Chest CT, axial plane, 120 kVp, kernel STANDARD. Slice 94/127 from the bottom of the scan; thickness 2.50 mm; image width 380 mm.
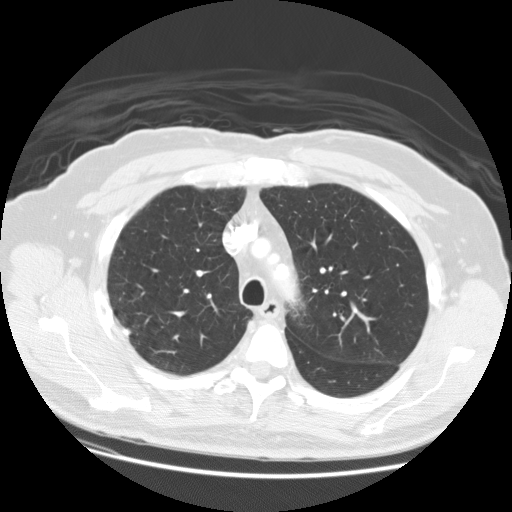
Pulmonary nodule outlined by all four readers; box left=122, top=328, right=131, bottom=336 (the union of the readers' outlines on this slice); median longest diameter on this slice 6.2 mm (readers' outlines 5.8–7.6 mm). Ratings, median across the readers with their spread, for the whole nodule: texture 5/5 (solid) from all four readers; margin 5/5 (circumscribed), all four readers agreeing; sphericity 4/5 at the median of four readers, spread 3/5 (ovoid) to 5/5 (round); calcification: solid calcification (three), absent (one); internal structure soft tissue from all four readers; median subtlety 4.5/5 (readers ranged 4–5); malignancy likelihood 1/5 at the median of four readers, spread 1–2. Scale key (1–5): texture non-solid→solid, margin indistinct→circumscribed, sphericity linear→round, subtlety extremely subtle→obvious, malignancy likelihood highly unlikely→highly suspicious of cancer. Box edges are in pixels from the top-left corner of the image.